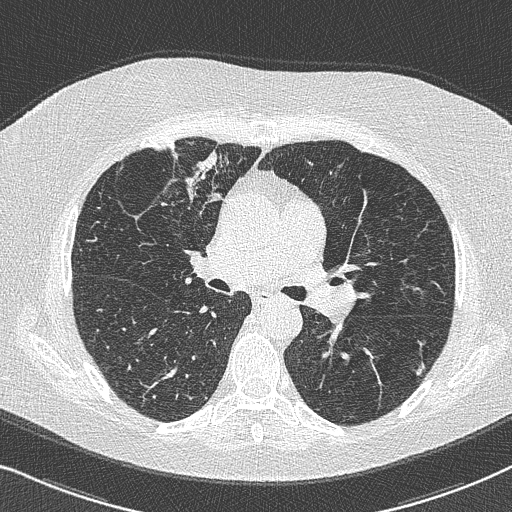
This is axial slice 454 of 733 (slice 1 is the lowest) of a chest CT; the image is 326 mm wide and the slice is 0.60 mm thick. Pulmonary nodule at left=411, top=361, right=425, bottom=377 (box = the union of the readers' outlines on this slice), outlined by all four readers; longest diameter on this slice 9.7–10.5 mm across the four outlines. The readers' ratings, as ranges where they differ, for the whole nodule: texture 5/5 (solid), all four readers agreeing; margin from 3/5 to 5/5 (circumscribed) across the four readers; sphericity from 3/5 (ovoid) to 5/5 (round) across the four readers; calcification absent from all four readers; internal structure soft tissue, all four readers agreeing; subtlety 4–5/5 (the readers disagree); malignancy likelihood 3–4/5 (the readers disagree). Scale key (1–5): texture non-solid→solid, margin indistinct→circumscribed, sphericity linear→round, subtlety extremely subtle→obvious, malignancy likelihood highly unlikely→highly suspicious of cancer. Box edges are in pixels from the top-left corner of the image.
Tube voltage 120 kVp; convolution kernel B50f.